Axial chest CT slice 68 of 133 (counted from the lowest slice); tube voltage 120 kVp, convolution kernel LUNG; slices 2.50 mm thick, image width 360 mm.
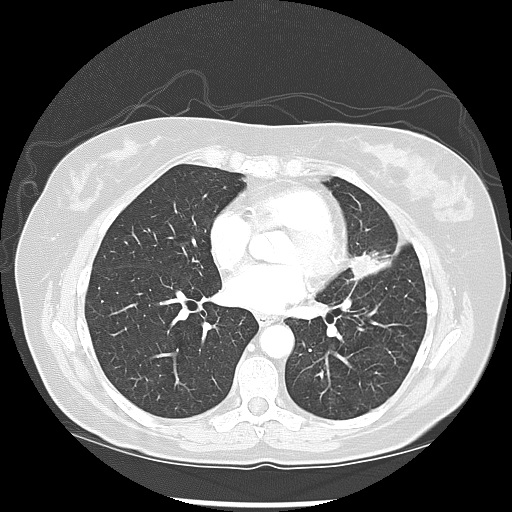
Pulmonary nodule outlined by three of the four readers; box left=348, top=250, right=391, bottom=281 (the union of the readers' outlines on this slice); the three outlines give a longest diameter on this slice between 28.7 and 33.4 mm. The readers' ratings, as ranges where they differ, for the whole nodule: texture 5/5 (solid), all three readers agreeing; margin from 3/5 to 4/5 across the three readers; sphericity 3/5 (ovoid), all three readers agreeing; calcification absent from all three readers; internal structure soft tissue from all three readers; subtlety 5/5 from all three readers; malignancy likelihood 5/5, all three readers agreeing. Scale key (1–5): texture non-solid→solid, margin indistinct→circumscribed, sphericity linear→round, subtlety extremely subtle→obvious, malignancy likelihood highly unlikely→highly suspicious of cancer. Box edges are in pixels from the top-left corner of the image.